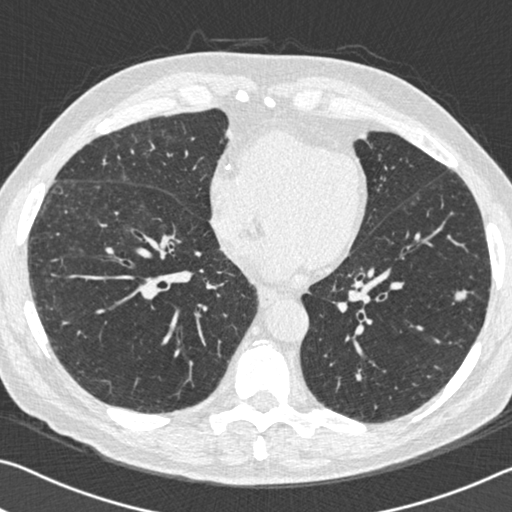
Axial slice 237 of 525 of a chest CT (slice 1 is the lowest), reconstructed with the B30f kernel at 120 kVp; 0.75 mm slice thickness and 338 mm image width.
Pulmonary nodule outlined by all four readers; box left=454, top=289, right=467, bottom=302 (the union of the readers' outlines on this slice); longest diameter on this slice 9.2 mm on average over the four outlines (8.6–10.3 mm). Ratings, by the readers' most common answer with dissent counted, for the whole nodule: texture 5/5 (solid) from all four readers; margin 5/5 (circumscribed), all four readers agreeing; sphericity 4/5 by two of four readers; the rest gave 3/5 (ovoid) (one), 5/5 (round) (one); calcification absent, all four readers agreeing; internal structure soft tissue, all four readers agreeing; subtlety 5/5 from all four readers; malignancy likelihood 5/5 by two of four readers; the rest gave 3/5 (one), 4/5 (one). Scale key (1–5): texture non-solid→solid, margin indistinct→circumscribed, sphericity linear→round, subtlety extremely subtle→obvious, malignancy likelihood highly unlikely→highly suspicious of cancer. Box edges are in pixels from the top-left corner of the image.